Chest CT, axial plane, 120 kVp, kernel B30f. Slice 487/538 from the bottom of the scan; thickness 0.75 mm; image width 310 mm.
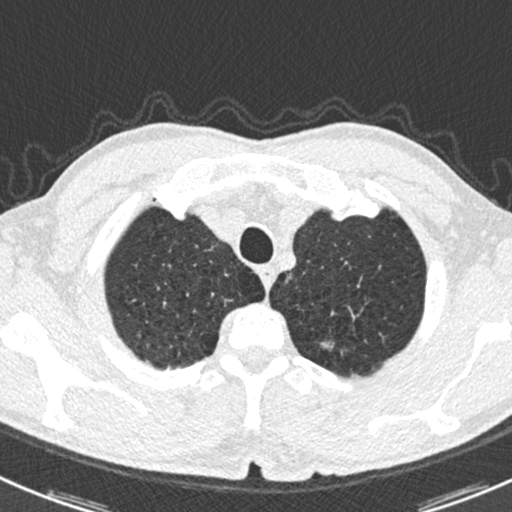
Pulmonary nodule at left=318, top=339, right=336, bottom=353 (box = that reader's outline on this slice), outlined by one of the four readers; longest diameter on this slice 11.0 mm. That reader's ratings, for the whole nodule: texture 2/5; margin 1/5 (indistinct); sphericity 2/5; calcification absent; internal structure soft tissue; subtlety 2/5; malignancy likelihood 4/5. Scale key (1–5): texture non-solid→solid, margin indistinct→circumscribed, sphericity linear→round, subtlety extremely subtle→obvious, malignancy likelihood highly unlikely→highly suspicious of cancer. Box edges are in pixels from the top-left corner of the image.